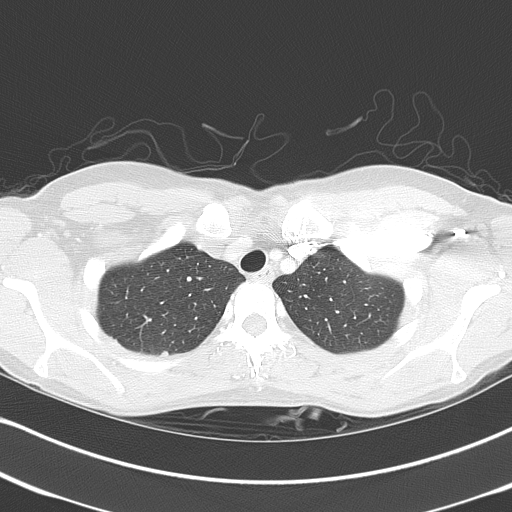
Chest CT, axial plane, 120 kVp, kernel B70f. Slice 319/368 from the bottom of the scan; thickness 2.00 mm; image width 319 mm.
Pulmonary nodule at left=161, top=350, right=169, bottom=356 (box = the union of the readers' outlines on this slice), outlined by three of the four readers; median longest diameter on this slice 4.7 mm (readers' outlines 4.5–5.0 mm). Median ratings and the readers' spread, for the whole nodule: texture 5/5 (solid) from all three readers; median margin 4/5 (readers ranged 3/5 to 5/5 (circumscribed)); median sphericity 4/5 (readers ranged 3/5 (ovoid) to 4/5); calcification absent from all three readers; internal structure soft tissue from all three readers; subtlety 4/5 at the median of three readers, spread 3–5; median malignancy likelihood 2/5 (readers ranged 2–3). Scale key (1–5): texture non-solid→solid, margin indistinct→circumscribed, sphericity linear→round, subtlety extremely subtle→obvious, malignancy likelihood highly unlikely→highly suspicious of cancer. Box edges are in pixels from the top-left corner of the image.